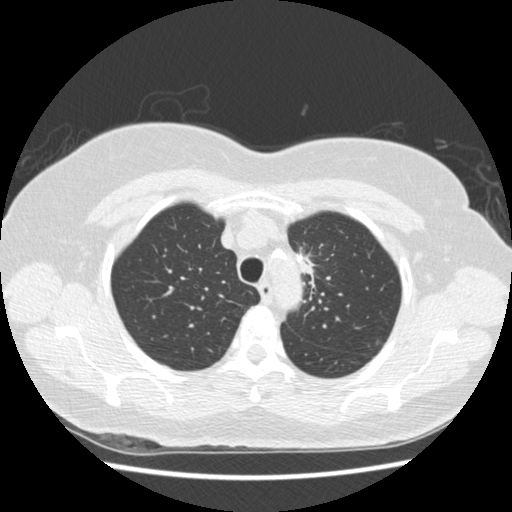
Slice 350/445 of a chest CT, counting up from the lowest; image width 330 mm, slice thickness 1.25 mm. Two pulmonary nodules are outlined on this slice; from the image's left to its right: (1) Pulmonary nodule outlined by one of the four readers; box left=297, top=251, right=313, bottom=275 (that reader's outline on this slice); longest diameter on this slice 17.3 mm. Ratings by that reader, for the whole nodule: texture 5/5 (solid); margin 2/5; sphericity 2/5; calcification absent; internal structure soft tissue; subtlety 5/5; malignancy likelihood 4/5. (2) Pulmonary nodule at left=375, top=339, right=380, bottom=346 (box = the union of the readers' outlines on this slice), outlined by all four readers, three of them on this slice; median longest diameter on this slice 2.9 mm (readers' outlines 2.0–4.7 mm). Ratings, median across the readers with their spread, for the whole nodule: median texture 2/5 (readers ranged 1/5 (non-solid) to 4/5); margin 4/5 at the median of four readers, spread 2/5 to 5/5 (circumscribed); sphericity 4/5 at the median of four readers, spread 3/5 (ovoid) to 5/5 (round); calcification absent from all four readers; internal structure soft tissue from all four readers; subtlety 3/5 at the median of four readers, spread 3–5; median malignancy likelihood 4/5 (readers ranged 2–5). Scale key (1–5): texture non-solid→solid, margin indistinct→circumscribed, sphericity linear→round, subtlety extremely subtle→obvious, malignancy likelihood highly unlikely→highly suspicious of cancer. Box edges are in pixels from the top-left corner of the image.
Acquired at 120 kVp and reconstructed with the STANDARD kernel.